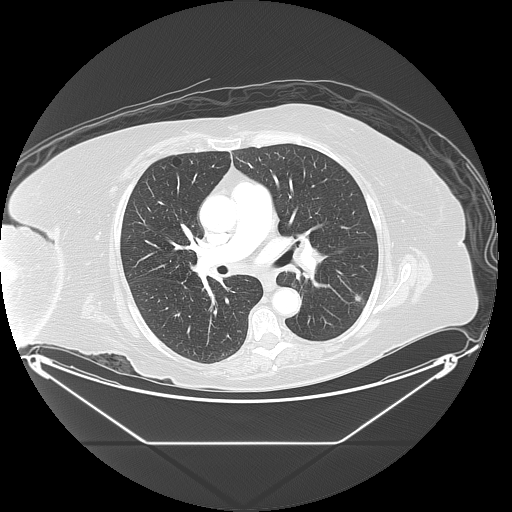
One axial slice (86 of 133, counting up from the lowest) of a chest CT acquired at 120 kVp with the LUNG kernel; the image is 500 mm wide and the slice is 2.50 mm thick.
Pulmonary nodule outlined by one of the four readers; box left=354, top=295, right=362, bottom=302 (that reader's outline on this slice); longest diameter on this slice 9.2 mm. Ratings by that reader, for the whole nodule: texture 5/5 (solid); margin 5/5 (circumscribed); sphericity 4/5; calcification absent; internal structure soft tissue; subtlety 4/5; malignancy likelihood 2/5. Scale key (1–5): texture non-solid→solid, margin indistinct→circumscribed, sphericity linear→round, subtlety extremely subtle→obvious, malignancy likelihood highly unlikely→highly suspicious of cancer. Box edges are in pixels from the top-left corner of the image.